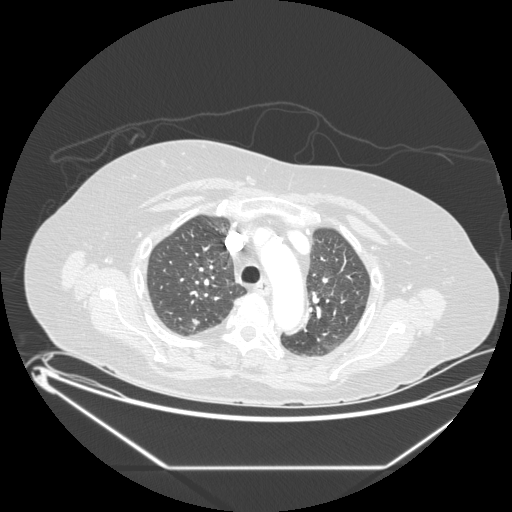
Axial chest CT slice 152 of 197 (counted from the lowest slice); 1.25 mm thick, image width 440 mm. Pulmonary nodule at left=191, top=318, right=200, bottom=326 (box = the union of the readers' outlines on this slice), outlined by all four readers; median longest diameter on this slice 8.1 mm (readers' outlines 7.4–8.8 mm). Median ratings and the readers' spread, for the whole nodule: median texture 5/5 (solid) (readers ranged 4/5 to 5/5 (solid)); margin 3.5/5 at the median of four readers, spread 3/5 to 5/5 (circumscribed); median sphericity 3.5/5 (readers ranged 3/5 (ovoid) to 5/5 (round)); calcification absent from all four readers; internal structure soft tissue from all four readers; subtlety 4.5/5 at the median of four readers, spread 3–5; malignancy likelihood 3/5 at the median of four readers, spread 2–4. Scale key (1–5): texture non-solid→solid, margin indistinct→circumscribed, sphericity linear→round, subtlety extremely subtle→obvious, malignancy likelihood highly unlikely→highly suspicious of cancer. Box edges are in pixels from the top-left corner of the image.
Acquired at 120 kVp and reconstructed with the STANDARD kernel.